One axial slice (165 of 295, counting up from the lowest) of a chest CT acquired at 120 kVp with the D kernel; the image is 349 mm wide and the slice is 2.00 mm thick.
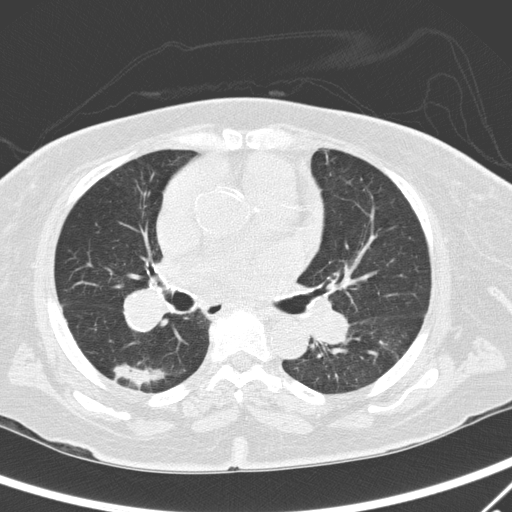
Pulmonary nodule, outlined by one of the four readers. Box on this slice left=112, top=361, right=183, bottom=389, that reader's outline on this slice; longest diameter on this slice 48.5 mm. Ratings by that reader, for the whole nodule: texture 4/5; margin 1/5 (indistinct); sphericity 3/5 (ovoid); calcification absent; internal structure soft tissue; subtlety 5/5; malignancy likelihood 5/5. Scale key (1–5): texture non-solid→solid, margin indistinct→circumscribed, sphericity linear→round, subtlety extremely subtle→obvious, malignancy likelihood highly unlikely→highly suspicious of cancer. Box edges are in pixels from the top-left corner of the image.